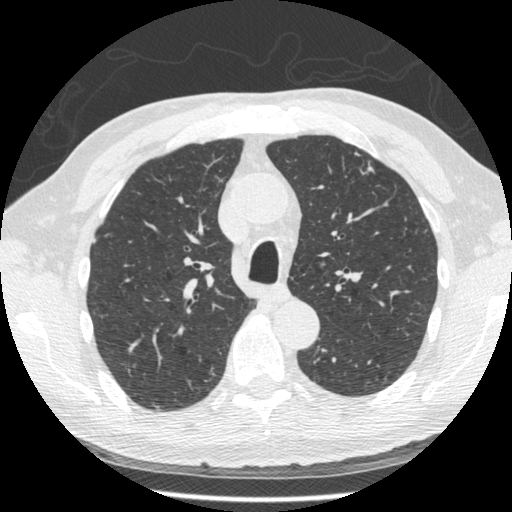
Axial slice 335 of 481 of a chest CT (slice 1 is the lowest), reconstructed with the STANDARD kernel at 120 kVp; 1.25 mm slice thickness and 340 mm image width.
Two pulmonary nodules are outlined on this slice; from the image's left to its right: (1) Pulmonary nodule at left=215, top=176, right=224, bottom=183 (box = that reader's outline on this slice), outlined by one of the four readers; longest diameter on this slice 7.1 mm. That reader's ratings, for the whole nodule: texture 2/5; margin 2/5; sphericity 4/5; calcification absent; internal structure soft tissue; subtlety 3/5; malignancy likelihood 3/5. (2) Pulmonary nodule outlined by two of the four readers; box left=365, top=160, right=375, bottom=175 (the union of the readers' outlines on this slice); the two outlines give a longest diameter on this slice between 6.1 and 10.3 mm. The readers' ratings, as ranges where they differ, for the whole nodule: texture from 2/5 to 4/5 across the two readers; margin from 1/5 (indistinct) to 4/5 across the two readers; sphericity from 2/5 to 3/5 (ovoid) across the two readers; calcification absent from both readers; internal structure soft tissue from both readers; subtlety rated between 2 and 4 out of 5 by the two readers; malignancy likelihood 1–3/5 (the readers disagree). Scale key (1–5): texture non-solid→solid, margin indistinct→circumscribed, sphericity linear→round, subtlety extremely subtle→obvious, malignancy likelihood highly unlikely→highly suspicious of cancer. Box edges are in pixels from the top-left corner of the image.